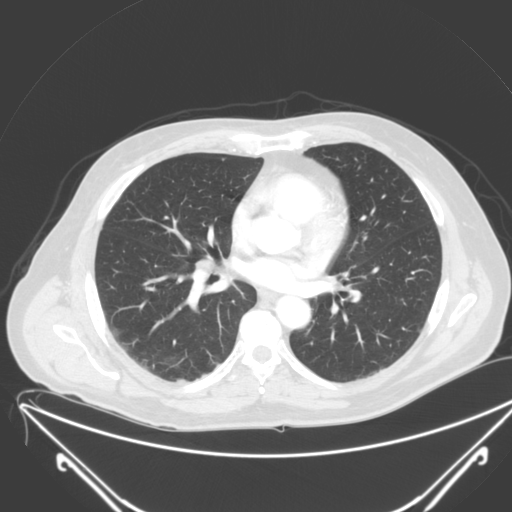
Axial chest CT slice 117 of 250 (counted from the lowest slice); tube voltage 120 kVp, convolution kernel B; slices 2.00 mm thick, image width 427 mm.
Pulmonary nodule at left=222, top=157, right=225, bottom=161 (box = that reader's outline on this slice), outlined by one of the four readers; longest diameter on this slice 3.7 mm. Ratings by that reader, for the whole nodule: texture 5/5 (solid); margin 5/5 (circumscribed); sphericity 4/5; calcification absent; internal structure soft tissue; subtlety 3/5; malignancy likelihood 2/5. Scale key (1–5): texture non-solid→solid, margin indistinct→circumscribed, sphericity linear→round, subtlety extremely subtle→obvious, malignancy likelihood highly unlikely→highly suspicious of cancer. Box edges are in pixels from the top-left corner of the image.